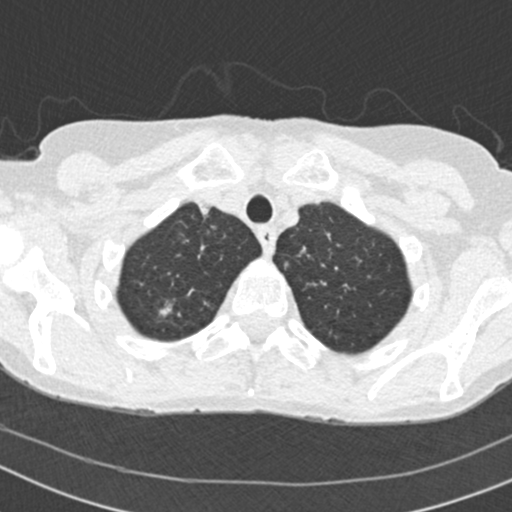
One axial slice (173 of 202, counting up from the lowest) of a chest CT acquired at 120 kVp with the B30f kernel; the image is 290 mm wide and the slice is 2.00 mm thick.
Pulmonary nodule outlined by all four readers; box left=158, top=299, right=174, bottom=320 (the union of the readers' outlines on this slice); longest diameter on this slice 8.7–12.4 mm across the four outlines. The readers' ratings, as ranges where they differ, for the whole nodule: texture from 3/5 (part-solid) to 5/5 (solid) across the four readers; margin from 1/5 (indistinct) to 3/5 across the four readers; sphericity from 3/5 (ovoid) to 4/5 across the four readers; calcification absent from all four readers; internal structure soft tissue, all four readers agreeing; subtlety rated between 3 and 4 out of 5 by the four readers; malignancy likelihood 3–5/5 (the readers disagree). Scale key (1–5): texture non-solid→solid, margin indistinct→circumscribed, sphericity linear→round, subtlety extremely subtle→obvious, malignancy likelihood highly unlikely→highly suspicious of cancer. Box edges are in pixels from the top-left corner of the image.